Axial chest CT slice 160 of 261 (counted from the lowest slice); tube voltage 120 kVp, convolution kernel BONE; slices 1.25 mm thick, image width 360 mm.
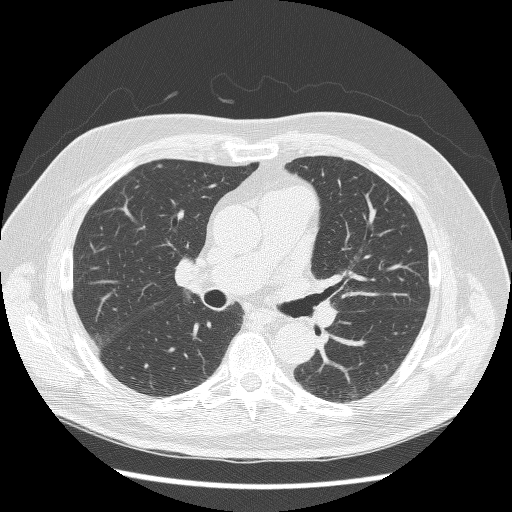
Pulmonary nodule, outlined by three of the four readers. Box on this slice left=157, top=164, right=163, bottom=168, the union of the readers' outlines on this slice; median longest diameter on this slice 3.8 mm (readers' outlines 3.8–4.4 mm). Ratings, median across the readers with their spread, for the whole nodule: texture 5/5 (solid) at the median of three readers, spread 4/5 to 5/5 (solid); margin 4/5 at the median of three readers, spread 4/5 to 5/5 (circumscribed); median sphericity 3/5 (ovoid) (readers ranged 3/5 (ovoid) to 4/5); calcification absent from all three readers; internal structure soft tissue, all three readers agreeing; median subtlety 3/5 (readers ranged 1–4); malignancy likelihood 3/5 from all three readers. Scale key (1–5): texture non-solid→solid, margin indistinct→circumscribed, sphericity linear→round, subtlety extremely subtle→obvious, malignancy likelihood highly unlikely→highly suspicious of cancer. Box edges are in pixels from the top-left corner of the image.